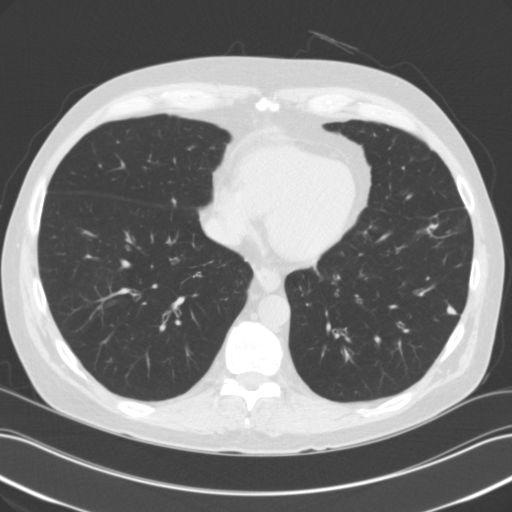
One axial slice (41 of 118, counting up from the lowest) of a chest CT acquired at 120 kVp with the B31f kernel; the image is 362 mm wide and the slice is 3.00 mm thick.
Pulmonary nodule at left=446, top=304, right=458, bottom=316 (box = the union of the readers' outlines on this slice), outlined by all four readers; median longest diameter on this slice 8.8 mm (readers' outlines 8.6–9.8 mm). Median ratings and the readers' spread, for the whole nodule: median texture 5/5 (solid) (readers ranged 4/5 to 5/5 (solid)); margin 4.5/5 at the median of four readers, spread 4/5 to 5/5 (circumscribed); sphericity 2/5, all four readers agreeing; calcification absent from all four readers; internal structure soft tissue, all four readers agreeing; subtlety 4/5 at the median of four readers, spread 3–5; median malignancy likelihood 2.5/5 (readers ranged 1–3). Scale key (1–5): texture non-solid→solid, margin indistinct→circumscribed, sphericity linear→round, subtlety extremely subtle→obvious, malignancy likelihood highly unlikely→highly suspicious of cancer. Box edges are in pixels from the top-left corner of the image.